One axial slice (243 of 272, counting up from the lowest) of a chest CT acquired at 120 kVp with the STANDARD kernel; the image is 380 mm wide and the slice is 1.25 mm thick.
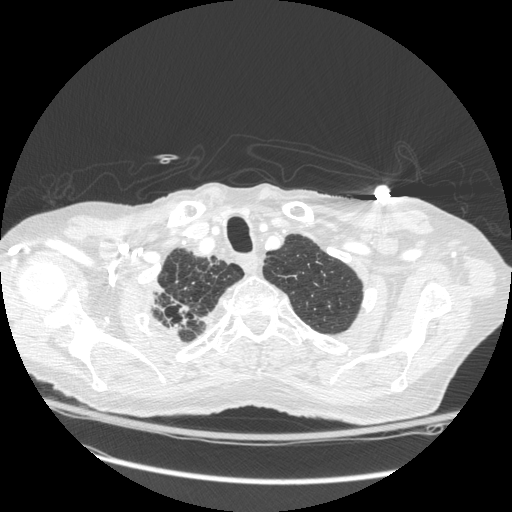
Pulmonary nodule outlined by all four readers, one of them on this slice; box left=154, top=281, right=189, bottom=330 (the one reader's outline on this slice); longest diameter on this slice 39.9 mm. Ratings across the readers, for the whole nodule: texture 5/5 (solid), all four readers agreeing; margin from 3/5 to 5/5 (circumscribed) across the four readers; sphericity from 3/5 (ovoid) to 4/5 across the four readers; calcification absent from all four readers; internal structure soft tissue, all four readers agreeing; subtlety 5/5 from all four readers; malignancy likelihood from 4/5 to 5/5 across the four readers. Scale key (1–5): texture non-solid→solid, margin indistinct→circumscribed, sphericity linear→round, subtlety extremely subtle→obvious, malignancy likelihood highly unlikely→highly suspicious of cancer. Box edges are in pixels from the top-left corner of the image.